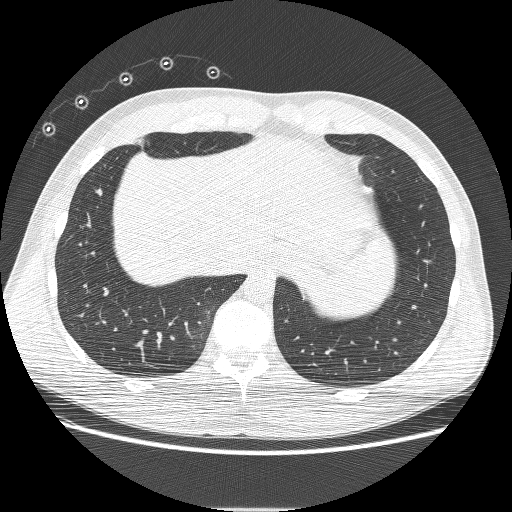
Axial slice 48 of 230 of a chest CT (slice 1 is the lowest), reconstructed with the BONE kernel at 120 kVp; 1.25 mm slice thickness and 375 mm image width.
Pulmonary nodule, outlined by two of the four readers. Box on this slice left=96, top=189, right=102, bottom=196, the union of the readers' outlines on this slice; the two outlines give a longest diameter on this slice between 4.9 and 5.6 mm. Ratings across the readers, for the whole nodule: texture 5/5 (solid), both readers agreeing; margin from 4/5 to 5/5 (circumscribed) across the two readers; sphericity from 2/5 to 3/5 (ovoid) across the two readers; calcification absent, both readers agreeing; internal structure soft tissue from both readers; subtlety from 1/5 to 3/5 across the two readers; malignancy likelihood from 2/5 to 3/5 across the two readers. Scale key (1–5): texture non-solid→solid, margin indistinct→circumscribed, sphericity linear→round, subtlety extremely subtle→obvious, malignancy likelihood highly unlikely→highly suspicious of cancer. Box edges are in pixels from the top-left corner of the image.